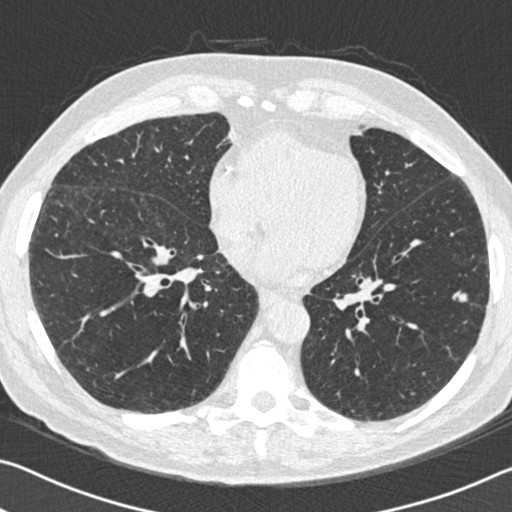
Chest CT, axial plane, 120 kVp, kernel B30f. Slice 242/525 from the bottom of the scan; thickness 0.75 mm; image width 338 mm.
Pulmonary nodule at left=458, top=292, right=468, bottom=302 (box = the union of the readers' outlines on this slice), outlined by all four readers; median longest diameter on this slice 7.4 mm (readers' outlines 5.7–8.1 mm). Median ratings and the readers' spread, for the whole nodule: texture 5/5 (solid) from all four readers; margin 5/5 (circumscribed), all four readers agreeing; median sphericity 4/5 (readers ranged 3/5 (ovoid) to 5/5 (round)); calcification absent, all four readers agreeing; internal structure soft tissue, all four readers agreeing; subtlety 5/5, all four readers agreeing; median malignancy likelihood 4.5/5 (readers ranged 3–5). Scale key (1–5): texture non-solid→solid, margin indistinct→circumscribed, sphericity linear→round, subtlety extremely subtle→obvious, malignancy likelihood highly unlikely→highly suspicious of cancer. Box edges are in pixels from the top-left corner of the image.